Axial chest CT slice 210 of 301 (counted from the lowest slice); tube voltage 120 kVp, convolution kernel STANDARD; slices 1.25 mm thick, image width 385 mm.
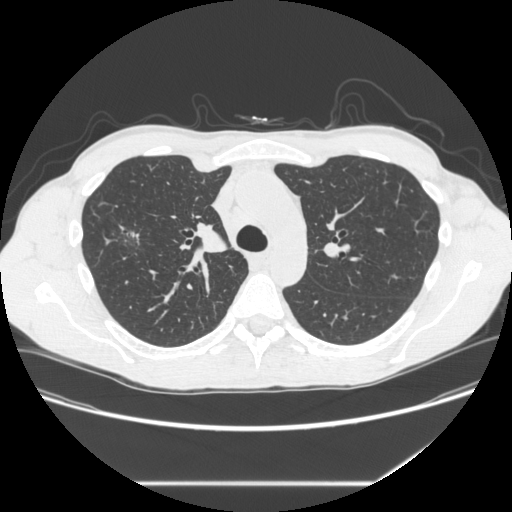
Pulmonary nodule, outlined by all four readers, one of them on this slice. Box on this slice left=126, top=231, right=139, bottom=244, the one reader's outline on this slice; longest diameter on this slice 12.8 mm. Ratings across the readers, for the whole nodule: texture from 3/5 (part-solid) to 5/5 (solid) across the four readers; margin from 1/5 (indistinct) to 4/5 across the four readers; sphericity from 2/5 to 4/5 across the four readers; calcification absent, all four readers agreeing; internal structure split among the readers: soft tissue (two), air (two); subtlety 5/5, all four readers agreeing; malignancy likelihood from 4/5 to 5/5 across the four readers. Scale key (1–5): texture non-solid→solid, margin indistinct→circumscribed, sphericity linear→round, subtlety extremely subtle→obvious, malignancy likelihood highly unlikely→highly suspicious of cancer. Box edges are in pixels from the top-left corner of the image.